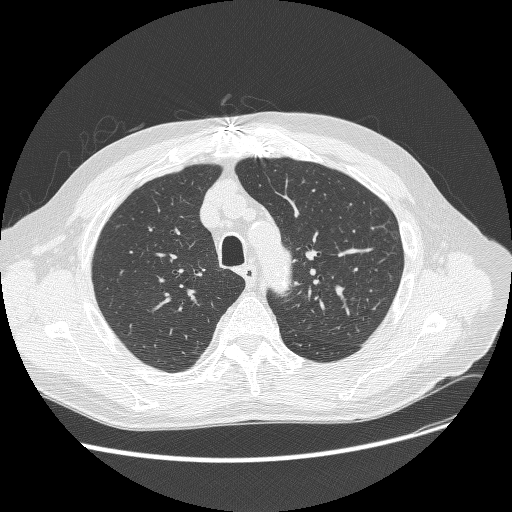
One axial slice (210 of 268, counting up from the lowest) of a chest CT acquired at 120 kVp with the BONE kernel; the image is 380 mm wide and the slice is 1.25 mm thick.
Pulmonary nodule outlined by three of the four readers, one of them on this slice; box left=330, top=228, right=334, bottom=233 (the one reader's outline on this slice); longest diameter on this slice 4.8 mm. The readers' ratings, as ranges where they differ, for the whole nodule: texture from 1/5 (non-solid) to 2/5 across the three readers; margin from 1/5 (indistinct) to 3/5 across the three readers; sphericity from 3/5 (ovoid) to 4/5 across the three readers; calcification absent from all three readers; internal structure soft tissue, all three readers agreeing; subtlety rated between 1 and 2 out of 5 by the three readers; malignancy likelihood 2–3/5 (the readers disagree). Scale key (1–5): texture non-solid→solid, margin indistinct→circumscribed, sphericity linear→round, subtlety extremely subtle→obvious, malignancy likelihood highly unlikely→highly suspicious of cancer. Box edges are in pixels from the top-left corner of the image.